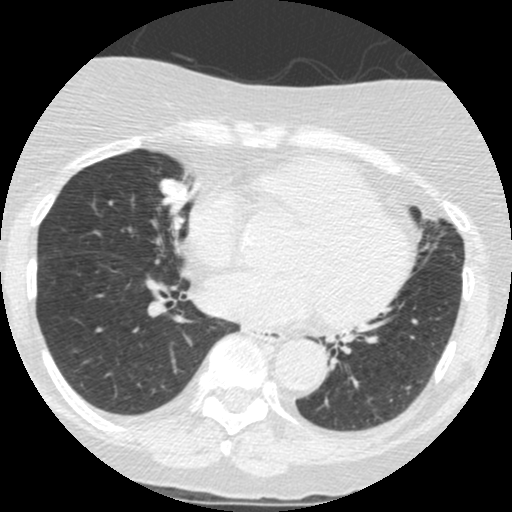
Axial chest CT slice 166 of 426 (counted from the lowest slice); 1.25 mm thick, image width 280 mm. Pulmonary nodule, outlined by all four readers. Box on this slice left=157, top=178, right=189, bottom=213, the union of the readers' outlines on this slice; median longest diameter on this slice 17.9 mm (readers' outlines 16.4–19.4 mm). Ratings, median across the readers with their spread, for the whole nodule: texture 5/5 (solid) at the median of four readers, spread 4/5 to 5/5 (solid); median margin 3.5/5 (readers ranged 2/5 to 5/5 (circumscribed)); median sphericity 4/5 (readers ranged 3/5 (ovoid) to 5/5 (round)); calcification: absent (three), non-central calcification (one); internal structure soft tissue from all four readers; median subtlety 4.5/5 (readers ranged 3–5); malignancy likelihood 3.5/5 at the median of four readers, spread 2–4. Scale key (1–5): texture non-solid→solid, margin indistinct→circumscribed, sphericity linear→round, subtlety extremely subtle→obvious, malignancy likelihood highly unlikely→highly suspicious of cancer. Box edges are in pixels from the top-left corner of the image.
Acquired at 120 kVp and reconstructed with the STANDARD kernel.